Axial slice 159 of 298 of a chest CT (slice 1 is the lowest), reconstructed with the BONE kernel at 120 kVp; 1.25 mm slice thickness and 368 mm image width.
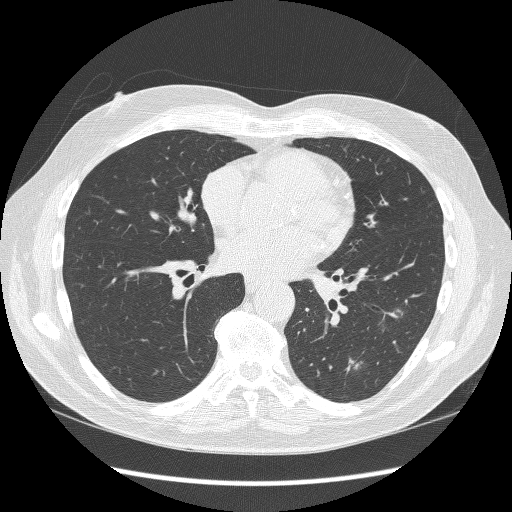
Pulmonary nodule outlined by three of the four readers, two of them on this slice; box left=353, top=360, right=363, bottom=370 (the union of the readers' outlines on this slice); median longest diameter on this slice 8.7 mm (readers' outlines 8.2–9.1 mm). Ratings, median across the readers with their spread, for the whole nodule: texture 4/5 at the median of three readers, spread 3/5 (part-solid) to 5/5 (solid); margin 3/5 at the median of three readers, spread 2/5 to 4/5; median sphericity 3/5 (ovoid) (readers ranged 2/5 to 3/5 (ovoid)); calcification absent from all three readers; internal structure soft tissue from all three readers; subtlety 4/5 at the median of three readers, spread 3–4; median malignancy likelihood 4/5 (readers ranged 2–4). Scale key (1–5): texture non-solid→solid, margin indistinct→circumscribed, sphericity linear→round, subtlety extremely subtle→obvious, malignancy likelihood highly unlikely→highly suspicious of cancer. Box edges are in pixels from the top-left corner of the image.